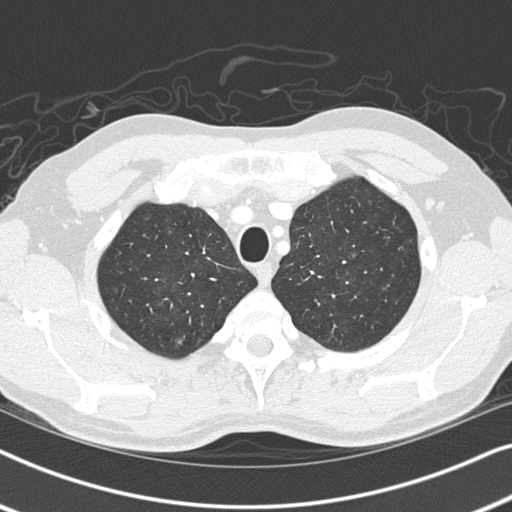
Axial chest CT slice 275 of 326 (counted from the lowest slice); tube voltage 120 kVp, convolution kernel B45f; slices 1.00 mm thick, image width 330 mm.
Pulmonary nodule at left=175, top=338, right=184, bottom=345 (box = the union of the readers' outlines on this slice), outlined by all four readers, three of them on this slice; longest diameter on this slice 4.3–5.9 mm across the three outlines. The readers' ratings, as ranges where they differ, for the whole nodule: texture from 1/5 (non-solid) to 3/5 (part-solid) across the four readers; margin from 2/5 to 5/5 (circumscribed) across the four readers; sphericity from 4/5 to 5/5 (round) across the four readers; calcification absent, all four readers agreeing; internal structure soft tissue from all four readers; subtlety rated between 1 and 3 out of 5 by the four readers; malignancy likelihood 2–3/5 (the readers disagree). Scale key (1–5): texture non-solid→solid, margin indistinct→circumscribed, sphericity linear→round, subtlety extremely subtle→obvious, malignancy likelihood highly unlikely→highly suspicious of cancer. Box edges are in pixels from the top-left corner of the image.